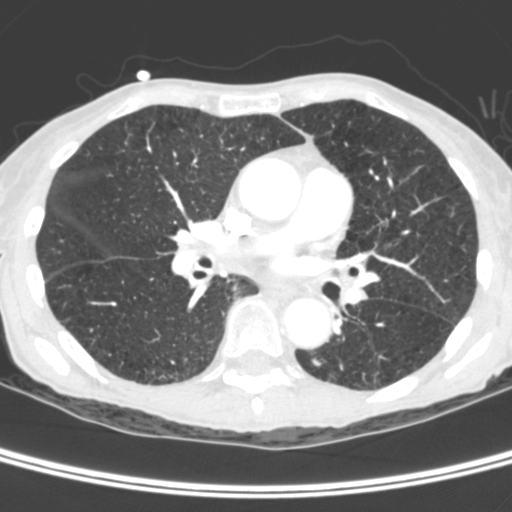
Chest CT, axial plane, 120 kVp, kernel C. Slice 201/400 from the bottom of the scan; thickness 1.50 mm; image width 270 mm.
Pulmonary nodule at left=309, top=357, right=323, bottom=367 (box = the union of the readers' outlines on this slice), outlined by three of the four readers; median longest diameter on this slice 5.7 mm (readers' outlines 5.7–8.5 mm). Ratings, median across the readers with their spread, for the whole nodule: texture 5/5 (solid) from all three readers; median margin 4/5 (readers ranged 3/5 to 4/5); sphericity 3/5 (ovoid) at the median of three readers, spread 2/5 to 3/5 (ovoid); calcification absent, all three readers agreeing; internal structure soft tissue, all three readers agreeing; median subtlety 3/5 (readers ranged 3–5); median malignancy likelihood 2/5 (readers ranged 1–4). Scale key (1–5): texture non-solid→solid, margin indistinct→circumscribed, sphericity linear→round, subtlety extremely subtle→obvious, malignancy likelihood highly unlikely→highly suspicious of cancer. Box edges are in pixels from the top-left corner of the image.